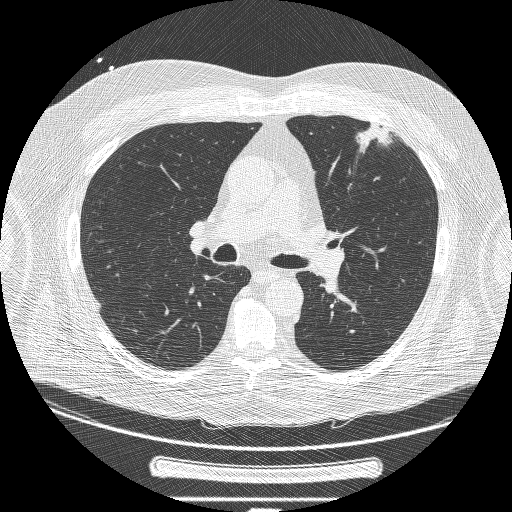
One axial slice (136 of 239, counting up from the lowest) of a chest CT acquired at 120 kVp with the BONE kernel; the image is 407 mm wide and the slice is 1.25 mm thick.
Pulmonary nodule at left=355, top=122, right=393, bottom=154 (box = the union of the readers' outlines on this slice), outlined by two of the four readers; the two outlines give a longest diameter on this slice between 31.1 and 32.0 mm. The readers' ratings, as ranges where they differ, for the whole nodule: texture from 3/5 (part-solid) to 5/5 (solid) across the two readers; margin from 1/5 (indistinct) to 3/5 across the two readers; sphericity from 1/5 (linear) to 3/5 (ovoid) across the two readers; calcification absent from both readers; internal structure soft tissue from both readers; subtlety 5/5, both readers agreeing; malignancy likelihood 5/5, both readers agreeing. Scale key (1–5): texture non-solid→solid, margin indistinct→circumscribed, sphericity linear→round, subtlety extremely subtle→obvious, malignancy likelihood highly unlikely→highly suspicious of cancer. Box edges are in pixels from the top-left corner of the image.